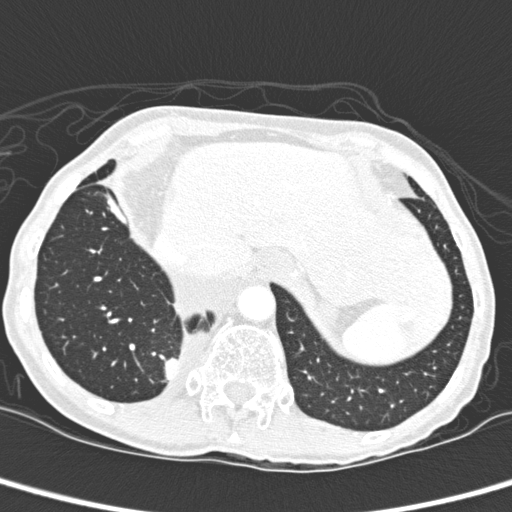
Axial chest CT slice 44 of 280 (counted from the lowest slice); 1.00 mm thick, image width 289 mm. Pulmonary nodule, outlined by two of the four readers. Box on this slice left=164, top=356, right=180, bottom=380, the union of the readers' outlines on this slice; the two outlines give a longest diameter on this slice between 12.5 and 14.1 mm. Ratings across the readers, for the whole nodule: texture 5/5 (solid) from both readers; margin 4/5 from both readers; sphericity 3/5 (ovoid), both readers agreeing; calcification absent from both readers; internal structure soft tissue from both readers; subtlety 5/5, both readers agreeing; malignancy likelihood 2–3/5 (the readers disagree). Scale key (1–5): texture non-solid→solid, margin indistinct→circumscribed, sphericity linear→round, subtlety extremely subtle→obvious, malignancy likelihood highly unlikely→highly suspicious of cancer. Box edges are in pixels from the top-left corner of the image.
Acquired at 120 kVp and reconstructed with the D kernel.